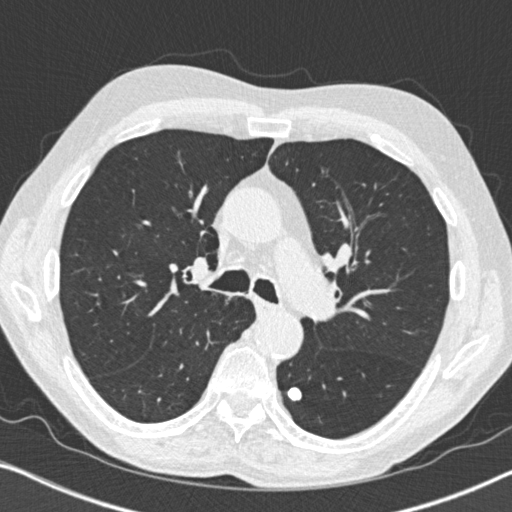
Axial chest CT slice 501 of 764 (counted from the lowest slice); tube voltage 120 kVp, convolution kernel B31f; slices 1.00 mm thick, image width 331 mm.
Pulmonary nodule outlined by all four readers; box left=286, top=386, right=304, bottom=402 (the union of the readers' outlines on this slice); longest diameter on this slice 10.1–12.1 mm across the four outlines. Ratings across the readers, for the whole nodule: texture 5/5 (solid) from all four readers; margin 5/5 (circumscribed) from all four readers; sphericity from 4/5 to 5/5 (round) across the four readers; calcification solid calcification from all four readers; internal structure soft tissue from all four readers; subtlety 5/5 from all four readers; malignancy likelihood 1/5 from all four readers. Scale key (1–5): texture non-solid→solid, margin indistinct→circumscribed, sphericity linear→round, subtlety extremely subtle→obvious, malignancy likelihood highly unlikely→highly suspicious of cancer. Box edges are in pixels from the top-left corner of the image.